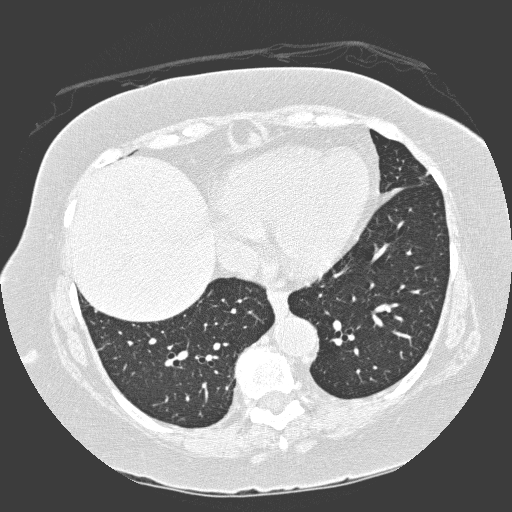
Axial slice 118 of 300 of a chest CT (slice 1 is the lowest), reconstructed with the D kernel at 120 kVp; 1.00 mm slice thickness and 335 mm image width.
Pulmonary nodule at left=97, top=348, right=102, bottom=351 (box = that reader's outline on this slice), outlined by one of the four readers; longest diameter on this slice 3.5 mm. Ratings by that reader, for the whole nodule: texture 1/5 (non-solid); margin 1/5 (indistinct); sphericity 3/5 (ovoid); calcification absent; internal structure soft tissue; subtlety 5/5; malignancy likelihood 3/5. Scale key (1–5): texture non-solid→solid, margin indistinct→circumscribed, sphericity linear→round, subtlety extremely subtle→obvious, malignancy likelihood highly unlikely→highly suspicious of cancer. Box edges are in pixels from the top-left corner of the image.